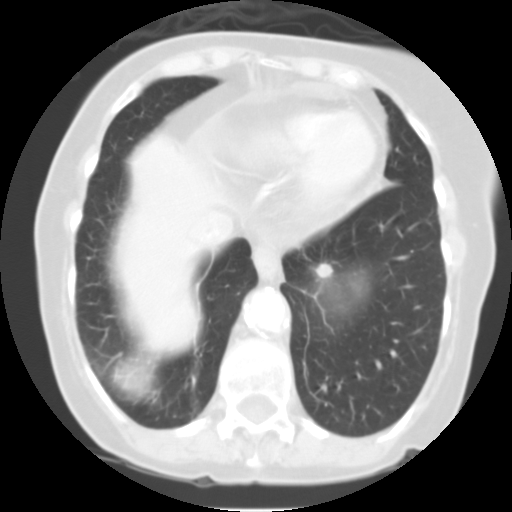
Axial chest CT slice 28 of 101 (counted from the lowest slice); 3.00 mm thick, image width 286 mm. Pulmonary nodule, outlined by all four readers. Box on this slice left=313, top=261, right=334, bottom=279, the union of the readers' outlines on this slice; median longest diameter on this slice 10.6 mm (readers' outlines 10.0–11.8 mm). Ratings, median across the readers with their spread, for the whole nodule: texture 4.5/5 at the median of four readers, spread 4/5 to 5/5 (solid); margin 3.5/5 at the median of four readers, spread 2/5 to 4/5; sphericity 4/5 at the median of four readers, spread 3/5 (ovoid) to 4/5; calcification absent from all four readers; internal structure soft tissue from all four readers; median subtlety 4/5 (readers ranged 3–5); malignancy likelihood 3/5 at the median of four readers, spread 2–4. Scale key (1–5): texture non-solid→solid, margin indistinct→circumscribed, sphericity linear→round, subtlety extremely subtle→obvious, malignancy likelihood highly unlikely→highly suspicious of cancer. Box edges are in pixels from the top-left corner of the image.
Tube voltage 135 kVp; convolution kernel FC01.